Axial chest CT slice 229 of 413 (counted from the lowest slice); tube voltage 120 kVp, convolution kernel STANDARD; slices 1.25 mm thick, image width 320 mm.
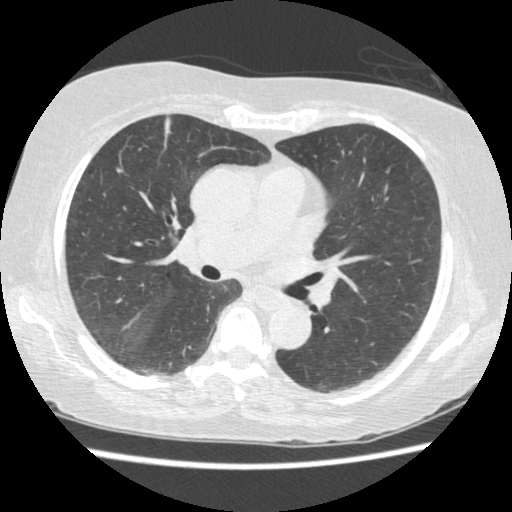
No nodule of 3 mm or larger was outlined by any of the four readers on this slice.